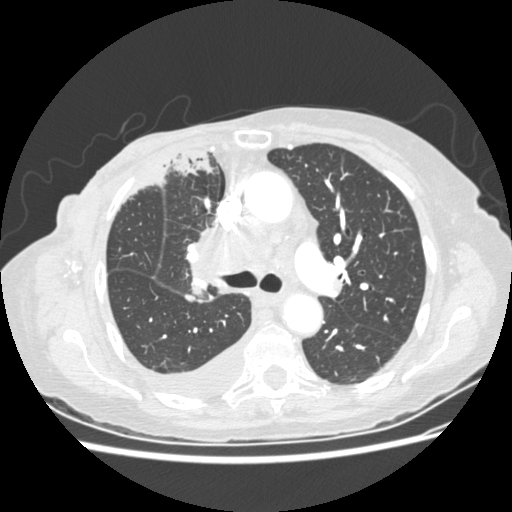
Chest CT, axial plane, 120 kVp, kernel STANDARD. Slice 171/238 from the bottom of the scan; thickness 1.25 mm; image width 340 mm.
Pulmonary nodule at left=185, top=294, right=195, bottom=302 (box = the union of the readers' outlines on this slice), outlined by two of the four readers; the two outlines give a longest diameter on this slice between 7.2 and 8.1 mm. Ratings across the readers, for the whole nodule: texture 5/5 (solid), both readers agreeing; margin from 4/5 to 5/5 (circumscribed) across the two readers; sphericity 4/5 from both readers; calcification absent, both readers agreeing; internal structure soft tissue, both readers agreeing; subtlety 5/5, both readers agreeing; malignancy likelihood from 3/5 to 5/5 across the two readers. Scale key (1–5): texture non-solid→solid, margin indistinct→circumscribed, sphericity linear→round, subtlety extremely subtle→obvious, malignancy likelihood highly unlikely→highly suspicious of cancer. Box edges are in pixels from the top-left corner of the image.